Axial chest CT slice 224 of 333 (counted from the lowest slice); tube voltage 120 kVp, convolution kernel B70f; slices 2.00 mm thick, image width 397 mm.
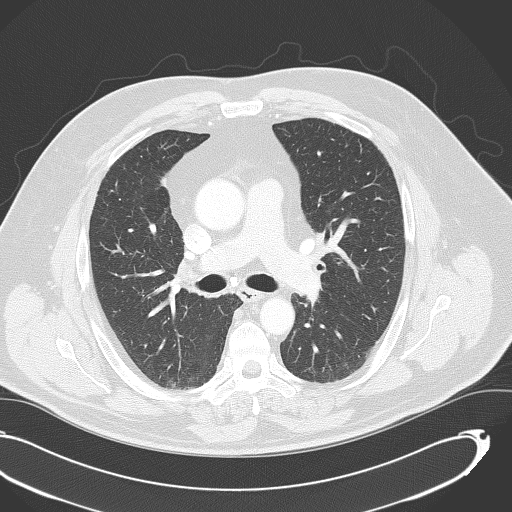
This slice carries no reader outline of a nodule 3 mm or larger.